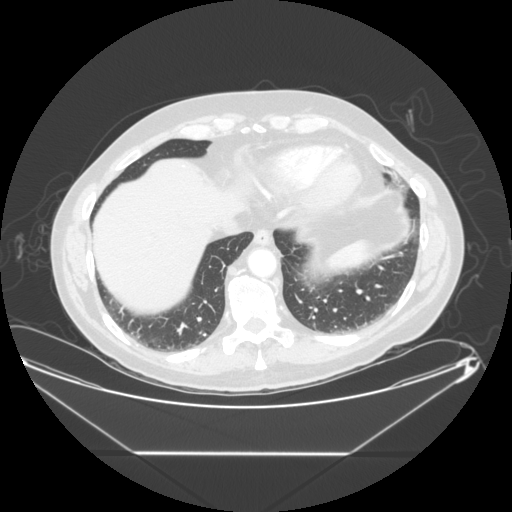
One axial slice (72 of 265, counting up from the lowest) of a chest CT acquired at 120 kVp with the STANDARD kernel; the image is 452 mm wide and the slice is 1.25 mm thick.
Pulmonary nodule at left=202, top=333, right=207, bottom=337 (box = the union of the readers' outlines on this slice), outlined by two of the four readers; longest diameter on this slice 4.0 mm on average over the two outlines (3.2–4.8 mm). The readers' prevailing ratings and who disagreed, for the whole nodule: texture 5/5 (solid) from both readers; margin 5/5 (circumscribed) from both readers; sphericity split among the readers: 4/5 (one), 5/5 (round) (one); calcification solid calcification from both readers; internal structure soft tissue, both readers agreeing; subtlety split among the readers: 4/5 (one), 5/5 (one); malignancy likelihood 1/5, both readers agreeing. Scale key (1–5): texture non-solid→solid, margin indistinct→circumscribed, sphericity linear→round, subtlety extremely subtle→obvious, malignancy likelihood highly unlikely→highly suspicious of cancer. Box edges are in pixels from the top-left corner of the image.